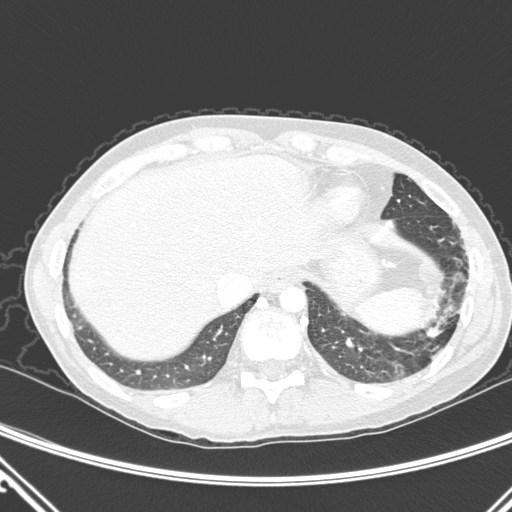
Axial slice 62 of 290 of a chest CT (slice 1 is the lowest), reconstructed with the D kernel at 120 kVp; 1.00 mm slice thickness and 339 mm image width.
Pulmonary nodule, outlined by two of the four readers. Box on this slice left=426, top=325, right=442, bottom=338, the union of the readers' outlines on this slice; median longest diameter on this slice 10.4 mm (readers' outlines 9.9–10.9 mm). Ratings, median across the readers with their spread, for the whole nodule: texture 5/5 (solid), both readers agreeing; margin 1.5/5 at the median of two readers, spread 1/5 (indistinct) to 2/5; sphericity 3.5/5 at the median of two readers, spread 3/5 (ovoid) to 4/5; calcification absent from both readers; internal structure soft tissue from both readers; subtlety 4/5, both readers agreeing; malignancy likelihood 3.5/5 at the median of two readers, spread 3–4. Scale key (1–5): texture non-solid→solid, margin indistinct→circumscribed, sphericity linear→round, subtlety extremely subtle→obvious, malignancy likelihood highly unlikely→highly suspicious of cancer. Box edges are in pixels from the top-left corner of the image.